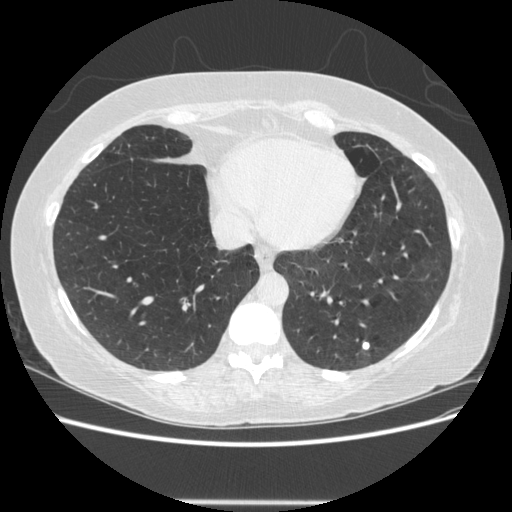
Chest CT, axial plane, 120 kVp, kernel STANDARD. Slice 169/513 from the bottom of the scan; thickness 1.25 mm; image width 360 mm.
Pulmonary nodule outlined by all four readers; box left=362, top=341, right=370, bottom=350 (the union of the readers' outlines on this slice); median longest diameter on this slice 6.3 mm (readers' outlines 5.1–7.0 mm). Ratings, median across the readers with their spread, for the whole nodule: texture 5/5 (solid) from all four readers; margin 4.5/5 at the median of four readers, spread 1/5 (indistinct) to 5/5 (circumscribed); sphericity 5/5 (round) at the median of four readers, spread 3/5 (ovoid) to 5/5 (round); calcification: solid calcification (three), absent (one); internal structure soft tissue, all four readers agreeing; subtlety 5/5 at the median of four readers, spread 4–5; malignancy likelihood 1/5 at the median of four readers, spread 1–4. Scale key (1–5): texture non-solid→solid, margin indistinct→circumscribed, sphericity linear→round, subtlety extremely subtle→obvious, malignancy likelihood highly unlikely→highly suspicious of cancer. Box edges are in pixels from the top-left corner of the image.